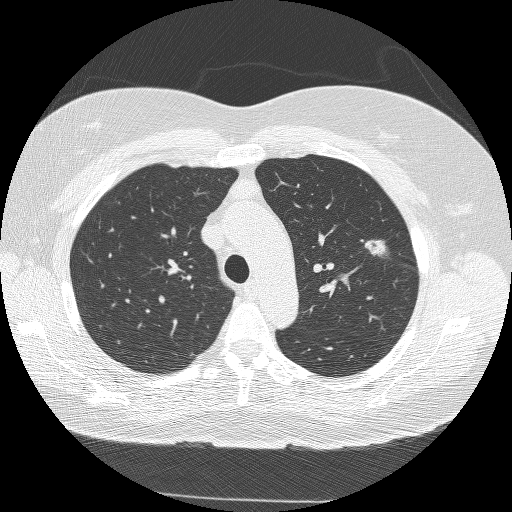
Axial slice 187 of 245 of a chest CT (slice 1 is the lowest), reconstructed with the BONE kernel at 120 kVp; 1.25 mm slice thickness and 340 mm image width.
Pulmonary nodule outlined by all four readers; box left=364, top=239, right=390, bottom=259 (the union of the readers' outlines on this slice); longest diameter on this slice 17.5 mm on average over the four outlines (15.8–19.2 mm). Ratings, by the readers' most common answer with dissent counted, for the whole nodule: most readers (three of four) put texture at 5/5 (solid), others 4/5 (one); margin split among the readers: 3/5 (two), 4/5 (two); sphericity 3/5 (ovoid) by two of four readers; the rest gave 4/5 (one), 5/5 (round) (one); calcification absent from all four readers; internal structure soft tissue, all four readers agreeing; subtlety 5/5 from all four readers; malignancy likelihood 5/5, all four readers agreeing. Scale key (1–5): texture non-solid→solid, margin indistinct→circumscribed, sphericity linear→round, subtlety extremely subtle→obvious, malignancy likelihood highly unlikely→highly suspicious of cancer. Box edges are in pixels from the top-left corner of the image.